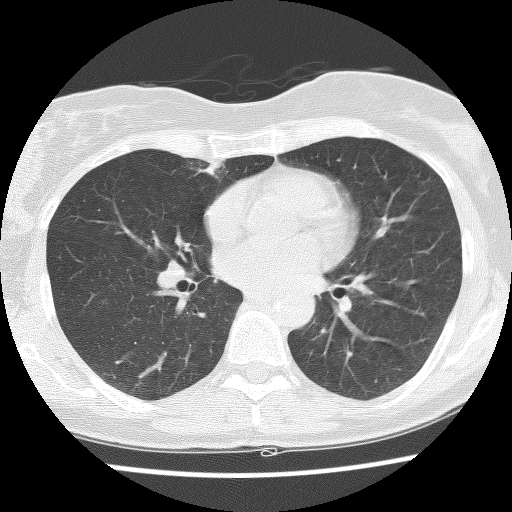
Axial slice 67 of 127 of a chest CT (slice 1 is the lowest), reconstructed with the BONE kernel at 140 kVp; 2.50 mm slice thickness and 300 mm image width.
Pulmonary nodule at left=205, top=160, right=226, bottom=179 (box = that reader's outline on this slice), outlined by one of the four readers; longest diameter on this slice 13.2 mm. That reader's ratings, for the whole nodule: texture 3/5 (part-solid); margin 2/5; sphericity 2/5; calcification absent; internal structure soft tissue; subtlety 4/5; malignancy likelihood 2/5. Scale key (1–5): texture non-solid→solid, margin indistinct→circumscribed, sphericity linear→round, subtlety extremely subtle→obvious, malignancy likelihood highly unlikely→highly suspicious of cancer. Box edges are in pixels from the top-left corner of the image.